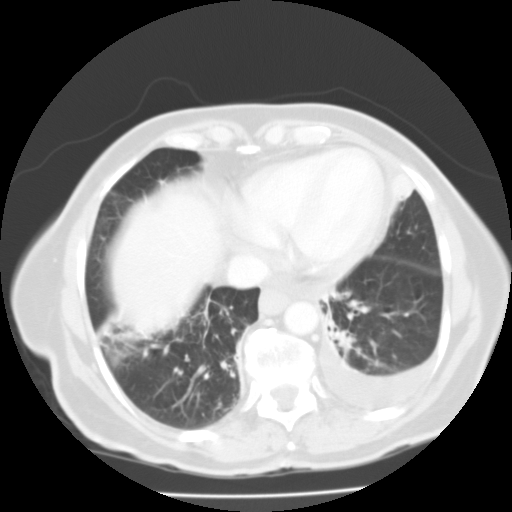
Axial chest CT slice 52 of 119 (counted from the lowest slice); tube voltage 135 kVp, convolution kernel FC01; slices 3.00 mm thick, image width 328 mm.
Pulmonary nodule at left=391, top=174, right=415, bottom=201 (box = that reader's outline on this slice), outlined by one of the four readers; longest diameter on this slice 18.2 mm. Ratings by that reader, for the whole nodule: texture 5/5 (solid); margin 4/5; sphericity 4/5; calcification absent; internal structure soft tissue; subtlety 4/5; malignancy likelihood 4/5. Scale key (1–5): texture non-solid→solid, margin indistinct→circumscribed, sphericity linear→round, subtlety extremely subtle→obvious, malignancy likelihood highly unlikely→highly suspicious of cancer. Box edges are in pixels from the top-left corner of the image.